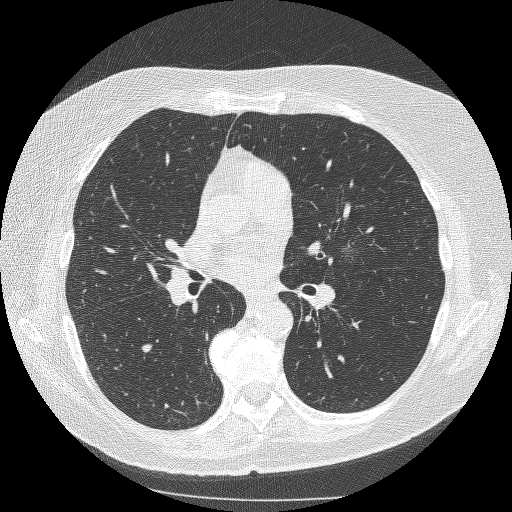
Slice 155/253 of a chest CT, counting up from the lowest; image width 320 mm, slice thickness 1.25 mm. Pulmonary nodule at left=341, top=241, right=361, bottom=259 (box = the union of the readers' outlines on this slice), outlined by two of the four readers; the two outlines give a longest diameter on this slice between 8.9 and 12.3 mm. The readers' ratings, as ranges where they differ, for the whole nodule: texture 1/5 (non-solid), both readers agreeing; margin 1/5 (indistinct), both readers agreeing; sphericity from 4/5 to 5/5 (round) across the two readers; calcification absent from both readers; internal structure soft tissue, both readers agreeing; subtlety 2–3/5 (the readers disagree); malignancy likelihood 3–4/5 (the readers disagree). Scale key (1–5): texture non-solid→solid, margin indistinct→circumscribed, sphericity linear→round, subtlety extremely subtle→obvious, malignancy likelihood highly unlikely→highly suspicious of cancer. Box edges are in pixels from the top-left corner of the image.
Tube voltage 120 kVp; convolution kernel BONE.